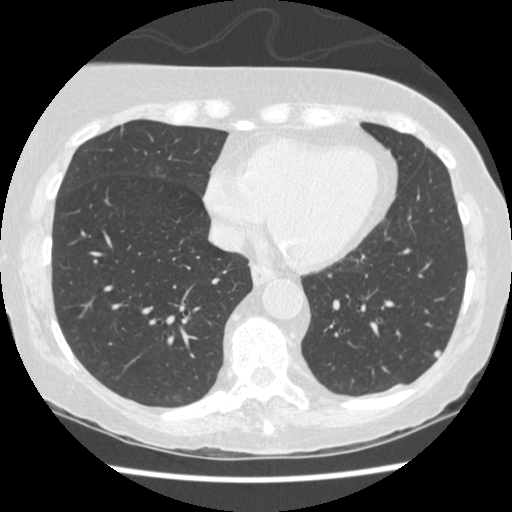
Slice 125/458 of a chest CT, counting up from the lowest; image width 320 mm, slice thickness 1.25 mm. Pulmonary nodule outlined by all four readers; box left=433, top=349, right=442, bottom=358 (the union of the readers' outlines on this slice); the four outlines give a longest diameter on this slice between 4.5 and 6.4 mm. Ratings across the readers, for the whole nodule: texture from 4/5 to 5/5 (solid) across the four readers; margin from 3/5 to 5/5 (circumscribed) across the four readers; sphericity from 2/5 to 4/5 across the four readers; calcification absent, all four readers agreeing; internal structure soft tissue from all four readers; subtlety 3–5/5 (the readers disagree); malignancy likelihood from 2/5 to 3/5 across the four readers. Scale key (1–5): texture non-solid→solid, margin indistinct→circumscribed, sphericity linear→round, subtlety extremely subtle→obvious, malignancy likelihood highly unlikely→highly suspicious of cancer. Box edges are in pixels from the top-left corner of the image.
Acquired at 120 kVp and reconstructed with the STANDARD kernel.